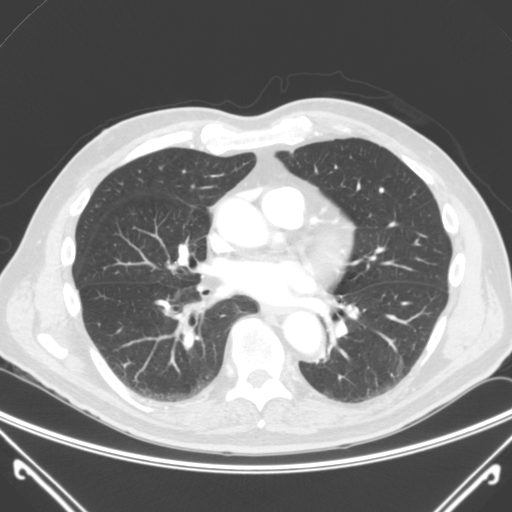
Axial chest CT slice 114 of 285 (counted from the lowest slice); tube voltage 120 kVp, convolution kernel B; slices 2.00 mm thick, image width 383 mm.
The readers outlined no nodule of 3 mm or more on this slice.